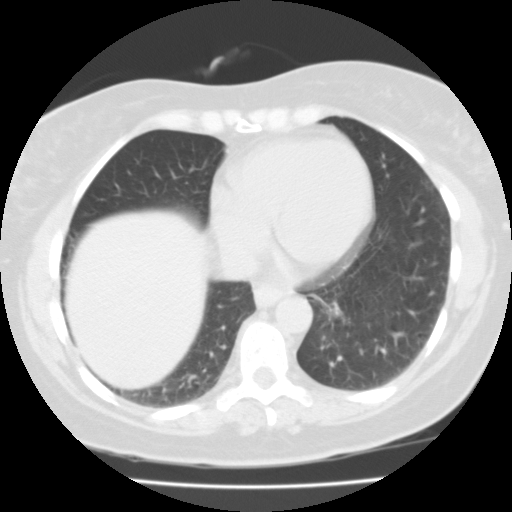
One axial slice (24 of 87, counting up from the lowest) of a chest CT acquired at 135 kVp with the FC01 kernel; the image is 333 mm wide and the slice is 3.00 mm thick.
Pulmonary nodule, outlined by all four readers, three of them on this slice. Box on this slice left=312, top=295, right=343, bottom=317, the union of the readers' outlines on this slice; median longest diameter on this slice 22.0 mm (readers' outlines 7.0–23.6 mm). Ratings, median across the readers with their spread, for the whole nodule: median texture 5/5 (solid) (readers ranged 4/5 to 5/5 (solid)); margin 3.5/5 at the median of four readers, spread 2/5 to 4/5; sphericity 4/5, all four readers agreeing; calcification absent from all four readers; internal structure soft tissue from all four readers; median subtlety 4.5/5 (readers ranged 4–5); median malignancy likelihood 3.5/5 (readers ranged 3–5). Scale key (1–5): texture non-solid→solid, margin indistinct→circumscribed, sphericity linear→round, subtlety extremely subtle→obvious, malignancy likelihood highly unlikely→highly suspicious of cancer. Box edges are in pixels from the top-left corner of the image.